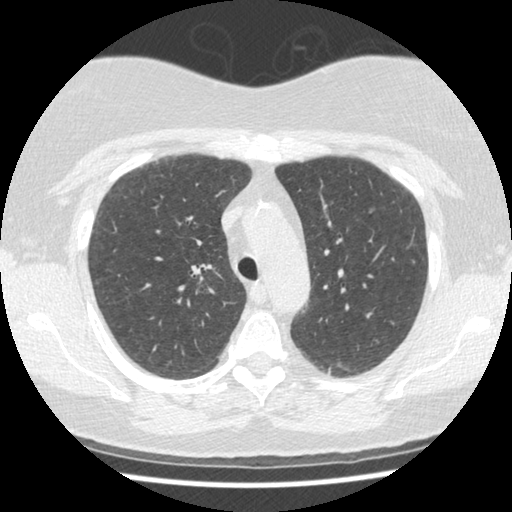
Chest CT, axial plane, 120 kVp, kernel STANDARD. Slice 291/401 from the bottom of the scan; thickness 1.25 mm; image width 320 mm.
Pulmonary nodule outlined by all four readers, three of them on this slice; box left=369, top=207, right=375, bottom=213 (the union of the readers' outlines on this slice); median longest diameter on this slice 4.9 mm (readers' outlines 3.1–4.9 mm). Median ratings and the readers' spread, for the whole nodule: texture 5/5 (solid), all four readers agreeing; margin 4.5/5 at the median of four readers, spread 3/5 to 5/5 (circumscribed); sphericity 3/5 (ovoid) at the median of four readers, spread 2/5 to 4/5; calcification absent, all four readers agreeing; internal structure soft tissue, all four readers agreeing; median subtlety 3/5 (readers ranged 2–4); median malignancy likelihood 2.5/5 (readers ranged 2–3). Scale key (1–5): texture non-solid→solid, margin indistinct→circumscribed, sphericity linear→round, subtlety extremely subtle→obvious, malignancy likelihood highly unlikely→highly suspicious of cancer. Box edges are in pixels from the top-left corner of the image.